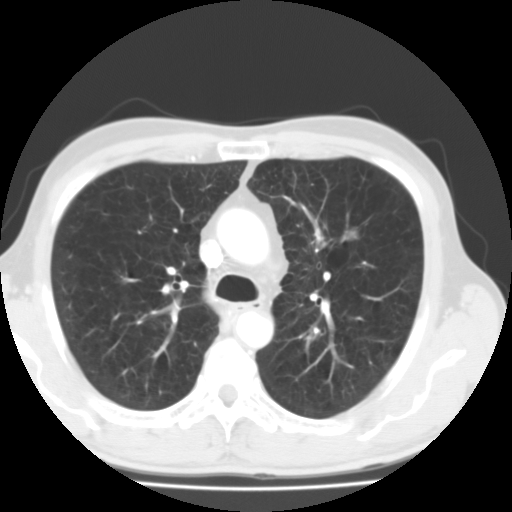
Chest CT, axial plane, 135 kVp, kernel FC01. Slice 80/119 from the bottom of the scan; thickness 3.00 mm; image width 328 mm.
Pulmonary nodule outlined by all four readers, three of them on this slice; box left=340, top=226, right=362, bottom=242 (the union of the readers' outlines on this slice); longest diameter on this slice 12.7 mm on average over the three outlines (10.4–14.6 mm). Ratings, by the readers' most common answer with dissent counted, for the whole nodule: texture 5/5 (solid), all four readers agreeing; margin 5/5 (circumscribed) by three of four readers; the rest gave 4/5 (one); sphericity 5/5 (round) by two of four readers; the rest gave 3/5 (ovoid) (one), 4/5 (one); calcification absent by three of four readers, central calcification (one); internal structure soft tissue, all four readers agreeing; subtlety 5/5 by three of four readers; the rest gave 4/5 (one); malignancy likelihood split among the readers: 1/5 (one), 3/5 (one), 4/5 (one), 5/5 (one). Scale key (1–5): texture non-solid→solid, margin indistinct→circumscribed, sphericity linear→round, subtlety extremely subtle→obvious, malignancy likelihood highly unlikely→highly suspicious of cancer. Box edges are in pixels from the top-left corner of the image.